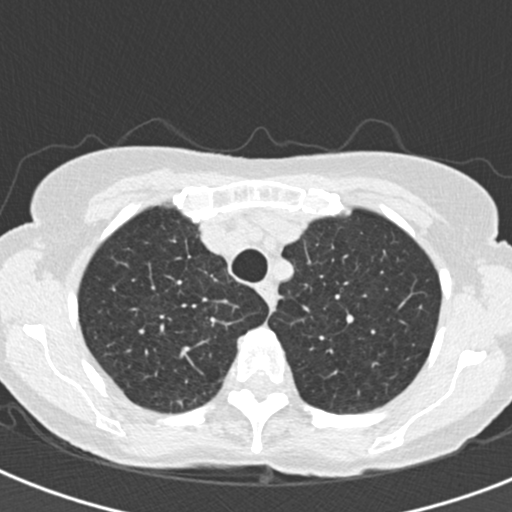
Axial chest CT slice 154 of 192 (counted from the lowest slice); tube voltage 120 kVp, convolution kernel B30f; slices 2.00 mm thick, image width 290 mm.
Pulmonary nodule at left=177, top=400, right=183, bottom=407 (box = the union of the readers' outlines on this slice), outlined by three of the four readers; median longest diameter on this slice 4.0 mm (readers' outlines 2.8–4.8 mm). Median ratings and the readers' spread, for the whole nodule: median texture 5/5 (solid) (readers ranged 4/5 to 5/5 (solid)); median margin 4/5 (readers ranged 4/5 to 5/5 (circumscribed)); sphericity 4/5 at the median of three readers, spread 3/5 (ovoid) to 4/5; calcification absent from all three readers; internal structure soft tissue from all three readers; subtlety 4/5 from all three readers; malignancy likelihood 3/5 at the median of three readers, spread 3–4. Scale key (1–5): texture non-solid→solid, margin indistinct→circumscribed, sphericity linear→round, subtlety extremely subtle→obvious, malignancy likelihood highly unlikely→highly suspicious of cancer. Box edges are in pixels from the top-left corner of the image.